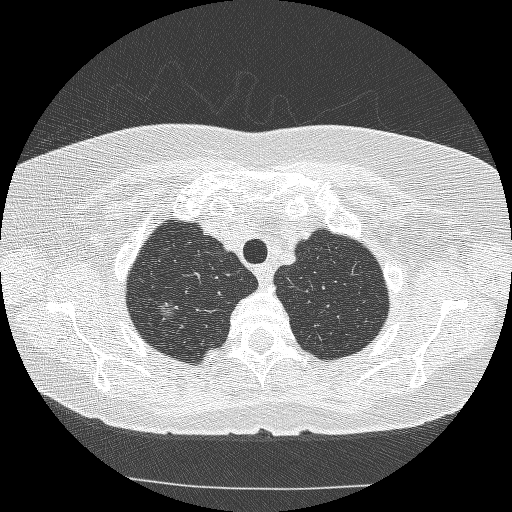
Axial slice 229 of 253 of a chest CT (slice 1 is the lowest), reconstructed with the BONE kernel at 120 kVp; 1.25 mm slice thickness and 320 mm image width.
Pulmonary nodule, outlined by all four readers. Box on this slice left=155, top=302, right=179, bottom=318, the union of the readers' outlines on this slice; longest diameter on this slice 9.9–15.1 mm across the four outlines. The readers' ratings, as ranges where they differ, for the whole nodule: texture from 1/5 (non-solid) to 3/5 (part-solid) across the four readers; margin from 2/5 to 4/5 across the four readers; sphericity from 2/5 to 4/5 across the four readers; calcification absent from all four readers; internal structure soft tissue, all four readers agreeing; subtlety rated between 3 and 5 out of 5 by the four readers; malignancy likelihood rated between 3 and 5 out of 5 by the four readers. Scale key (1–5): texture non-solid→solid, margin indistinct→circumscribed, sphericity linear→round, subtlety extremely subtle→obvious, malignancy likelihood highly unlikely→highly suspicious of cancer. Box edges are in pixels from the top-left corner of the image.